Chest CT, axial plane, 120 kVp, kernel STANDARD. Slice 234/497 from the bottom of the scan; thickness 1.25 mm; image width 360 mm.
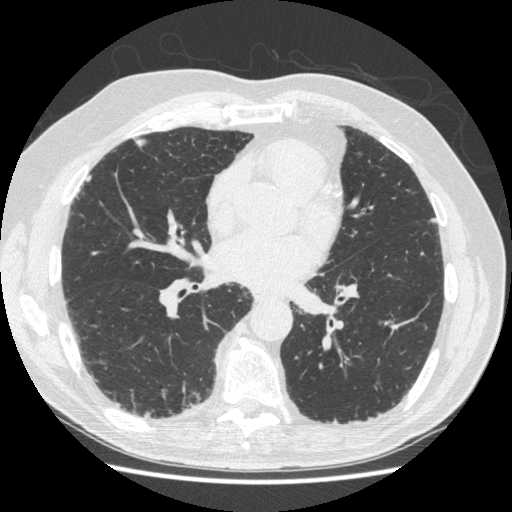
Pulmonary nodule outlined by all four readers; box left=132, top=137, right=148, bottom=152 (the union of the readers' outlines on this slice); the four outlines give a longest diameter on this slice between 6.6 and 13.5 mm. The readers' ratings, as ranges where they differ, for the whole nodule: texture from 1/5 (non-solid) to 5/5 (solid) across the four readers; margin from 2/5 to 4/5 across the four readers; sphericity from 3/5 (ovoid) to 5/5 (round) across the four readers; calcification absent, all four readers agreeing; internal structure soft tissue from all four readers; subtlety 1–5/5 (the readers disagree); malignancy likelihood 2–4/5 (the readers disagree). Scale key (1–5): texture non-solid→solid, margin indistinct→circumscribed, sphericity linear→round, subtlety extremely subtle→obvious, malignancy likelihood highly unlikely→highly suspicious of cancer. Box edges are in pixels from the top-left corner of the image.